Axial chest CT slice 61 of 100 (counted from the lowest slice); tube voltage 135 kVp, convolution kernel FC01; slices 3.00 mm thick, image width 276 mm.
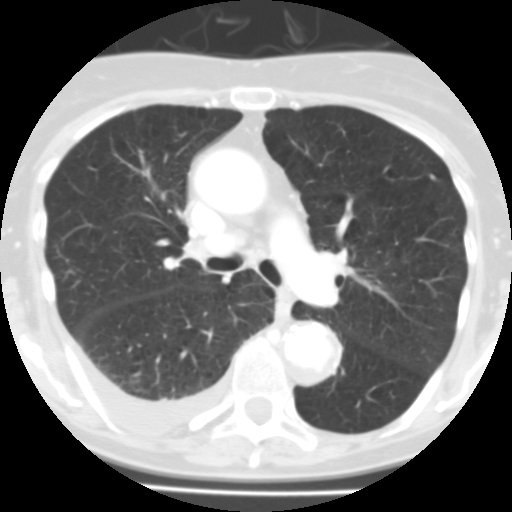
Pulmonary nodule at left=431, top=175, right=435, bottom=179 (box = that reader's outline on this slice), outlined by one of the four readers; longest diameter on this slice 3.1 mm. Ratings by that reader, for the whole nodule: texture 5/5 (solid); margin 5/5 (circumscribed); sphericity 3/5 (ovoid); calcification solid calcification; internal structure soft tissue; subtlety 4/5; malignancy likelihood 1/5. Scale key (1–5): texture non-solid→solid, margin indistinct→circumscribed, sphericity linear→round, subtlety extremely subtle→obvious, malignancy likelihood highly unlikely→highly suspicious of cancer. Box edges are in pixels from the top-left corner of the image.